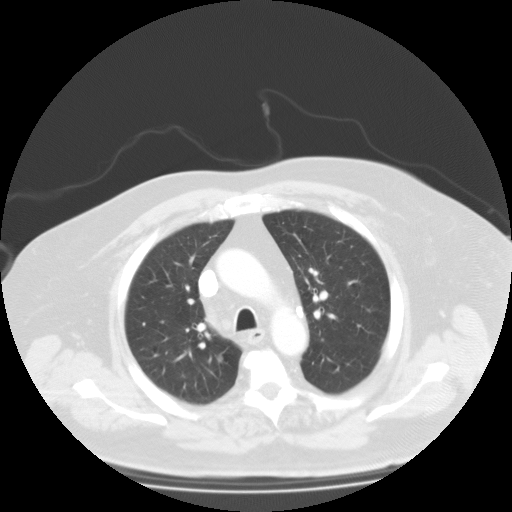
Axial chest CT slice 87 of 123 (counted from the lowest slice); 3.00 mm thick, image width 449 mm. Pulmonary nodule at left=215, top=354, right=223, bottom=365 (box = the union of the readers' outlines on this slice), outlined by two of the four readers; longest diameter on this slice 8.9 mm on average over the two outlines (7.2–10.6 mm). Ratings, by the readers' most common answer with dissent counted, for the whole nodule: texture split among the readers: 1/5 (non-solid) (one), 5/5 (solid) (one); margin split among the readers: 4/5 (one), 5/5 (circumscribed) (one); sphericity split among the readers: 4/5 (one), 5/5 (round) (one); calcification absent from both readers; internal structure soft tissue from both readers; subtlety split among the readers: 1/5 (one), 4/5 (one); malignancy likelihood 2/5 from both readers. Scale key (1–5): texture non-solid→solid, margin indistinct→circumscribed, sphericity linear→round, subtlety extremely subtle→obvious, malignancy likelihood highly unlikely→highly suspicious of cancer. Box edges are in pixels from the top-left corner of the image.
Scan settings: 135 kVp, FC01 reconstruction kernel.